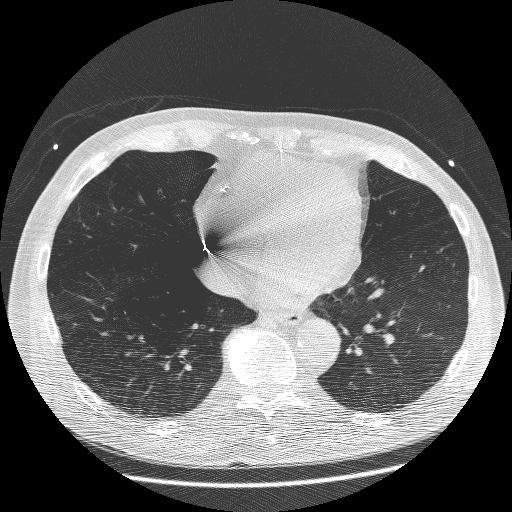
Axial slice 84 of 260 of a chest CT (slice 1 is the lowest), reconstructed with the BONE kernel at 120 kVp; 1.25 mm slice thickness and 360 mm image width.
Pulmonary nodule, outlined by three of the four readers, two of them on this slice. Box on this slice left=138, top=335, right=144, bottom=341, the union of the readers' outlines on this slice; longest diameter on this slice 4.3 mm on average over the two outlines (3.6–5.0 mm). The readers' prevailing ratings and who disagreed, for the whole nodule: texture 5/5 (solid) from all three readers; margin 5/5 (circumscribed) from all three readers; sphericity split among the readers: 3/5 (ovoid) (one), 4/5 (one), 5/5 (round) (one); calcification solid calcification, all three readers agreeing; internal structure soft tissue, all three readers agreeing; subtlety 5/5 from all three readers; malignancy likelihood 1/5, all three readers agreeing. Scale key (1–5): texture non-solid→solid, margin indistinct→circumscribed, sphericity linear→round, subtlety extremely subtle→obvious, malignancy likelihood highly unlikely→highly suspicious of cancer. Box edges are in pixels from the top-left corner of the image.